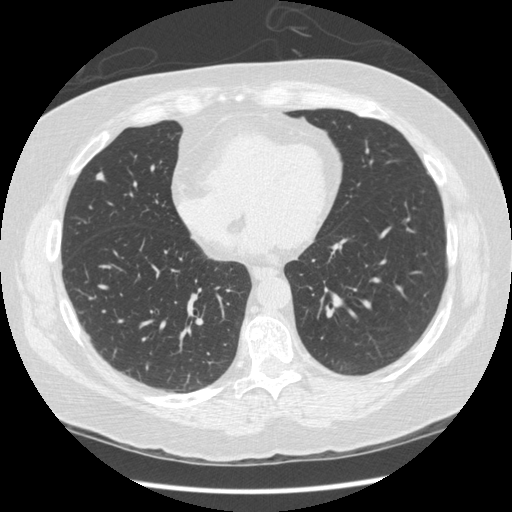
This is axial slice 157 of 436 (slice 1 is the lowest) of a chest CT; the image is 360 mm wide and the slice is 1.25 mm thick. Pulmonary nodule at left=95, top=170, right=106, bottom=182 (box = the union of the readers' outlines on this slice), outlined by all four readers; the four outlines give a longest diameter on this slice between 6.9 and 8.9 mm. The readers' ratings, as ranges where they differ, for the whole nodule: texture 5/5 (solid) from all four readers; margin from 4/5 to 5/5 (circumscribed) across the four readers; sphericity from 3/5 (ovoid) to 5/5 (round) across the four readers; calcification absent, all four readers agreeing; internal structure soft tissue from all four readers; subtlety 3–5/5 (the readers disagree); malignancy likelihood 2–4/5 (the readers disagree). Scale key (1–5): texture non-solid→solid, margin indistinct→circumscribed, sphericity linear→round, subtlety extremely subtle→obvious, malignancy likelihood highly unlikely→highly suspicious of cancer. Box edges are in pixels from the top-left corner of the image.
Scan settings: 120 kVp, STANDARD reconstruction kernel.